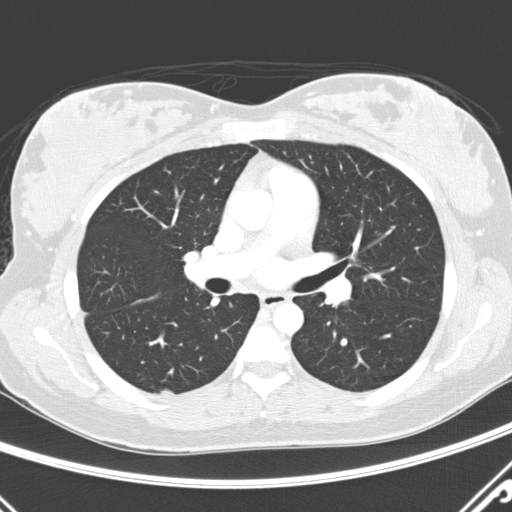
Chest CT, axial plane, 120 kVp, kernel D. Slice 172/290 from the bottom of the scan; thickness 2.00 mm; image width 332 mm.
Pulmonary nodule outlined by one of the four readers; box left=160, top=389, right=174, bottom=394 (that reader's outline on this slice); longest diameter on this slice 9.3 mm. Ratings by that reader, for the whole nodule: texture 5/5 (solid); margin 5/5 (circumscribed); sphericity 3/5 (ovoid); calcification absent; internal structure soft tissue; subtlety 5/5; malignancy likelihood 3/5. Scale key (1–5): texture non-solid→solid, margin indistinct→circumscribed, sphericity linear→round, subtlety extremely subtle→obvious, malignancy likelihood highly unlikely→highly suspicious of cancer. Box edges are in pixels from the top-left corner of the image.